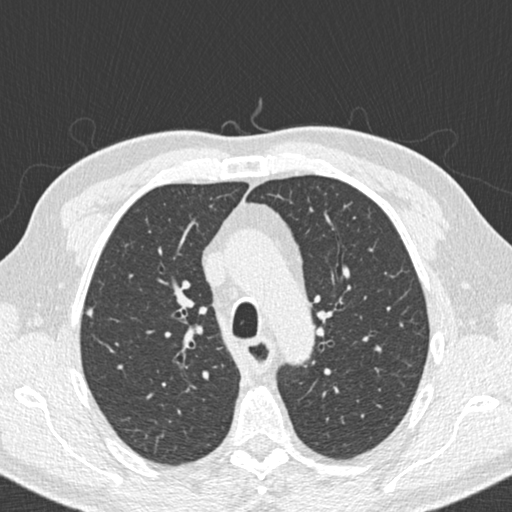
This is axial slice 143 of 197 (slice 1 is the lowest) of a chest CT; the image is 320 mm wide and the slice is 2.00 mm thick. Pulmonary nodule at left=86, top=306, right=93, bottom=318 (box = the union of the readers' outlines on this slice), outlined by all four readers; median longest diameter on this slice 6.5 mm (readers' outlines 4.6–7.3 mm). Median ratings and the readers' spread, for the whole nodule: texture 5/5 (solid) at the median of four readers, spread 4/5 to 5/5 (solid); median margin 4/5 (readers ranged 2/5 to 5/5 (circumscribed)); median sphericity 3/5 (ovoid) (readers ranged 3/5 (ovoid) to 5/5 (round)); calcification absent, all four readers agreeing; internal structure soft tissue from all four readers; subtlety 3.5/5 at the median of four readers, spread 3–5; malignancy likelihood 3/5 at the median of four readers, spread 2–3. Scale key (1–5): texture non-solid→solid, margin indistinct→circumscribed, sphericity linear→round, subtlety extremely subtle→obvious, malignancy likelihood highly unlikely→highly suspicious of cancer. Box edges are in pixels from the top-left corner of the image.
Tube voltage 120 kVp; convolution kernel B30f.